Chest CT, axial plane, 135 kVp, kernel FC01. Slice 72/109 from the bottom of the scan; thickness 3.00 mm; image width 369 mm.
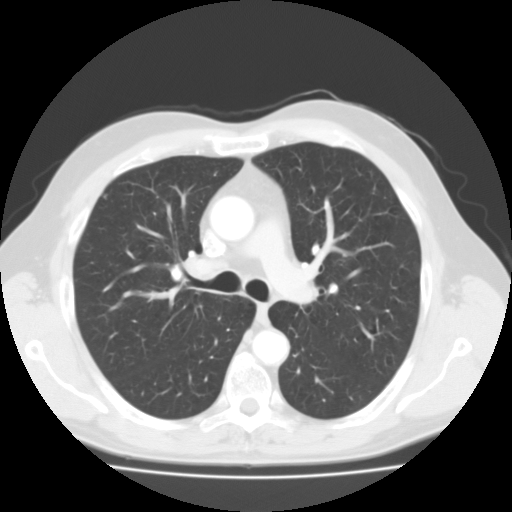
The readers outlined no nodule of 3 mm or more on this slice.